One axial slice (53 of 251, counting up from the lowest) of a chest CT acquired at 120 kVp with the STANDARD kernel; the image is 414 mm wide and the slice is 1.25 mm thick.
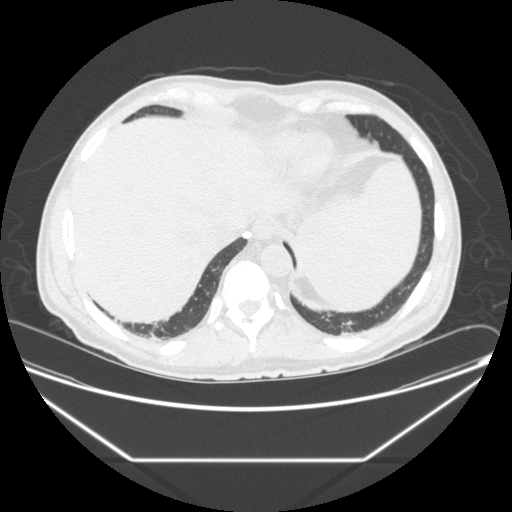
Pulmonary nodule outlined by one of the four readers; box left=243, top=232, right=252, bottom=239 (that reader's outline on this slice); longest diameter on this slice 8.0 mm. That reader's ratings, for the whole nodule: texture 5/5 (solid); margin 5/5 (circumscribed); sphericity 5/5 (round); calcification solid calcification; internal structure soft tissue; subtlety 5/5; malignancy likelihood 1/5. Scale key (1–5): texture non-solid→solid, margin indistinct→circumscribed, sphericity linear→round, subtlety extremely subtle→obvious, malignancy likelihood highly unlikely→highly suspicious of cancer. Box edges are in pixels from the top-left corner of the image.